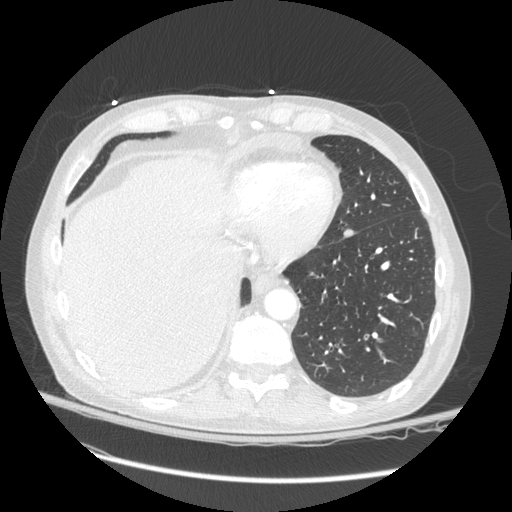
Axial chest CT slice 86 of 272 (counted from the lowest slice); 1.25 mm thick, image width 380 mm. Pulmonary nodule at left=343, top=228, right=355, bottom=238 (box = the union of the readers' outlines on this slice), outlined by all four readers; longest diameter on this slice 8.8 mm on average over the four outlines (7.6–9.5 mm). Ratings, by the readers' most common answer with dissent counted, for the whole nodule: texture 5/5 (solid) from all four readers; margin 5/5 (circumscribed), all four readers agreeing; most readers (three of four) put sphericity at 3/5 (ovoid), others 5/5 (round) (one); calcification absent from all four readers; internal structure soft tissue, all four readers agreeing; subtlety 3/5 from all four readers; malignancy likelihood 2/5 by two of four readers; the rest gave 1/5 (one), 3/5 (one). Scale key (1–5): texture non-solid→solid, margin indistinct→circumscribed, sphericity linear→round, subtlety extremely subtle→obvious, malignancy likelihood highly unlikely→highly suspicious of cancer. Box edges are in pixels from the top-left corner of the image.
Tube voltage 120 kVp; convolution kernel STANDARD.